Axial chest CT slice 181 of 368 (counted from the lowest slice); tube voltage 120 kVp, convolution kernel B70f; slices 2.00 mm thick, image width 319 mm.
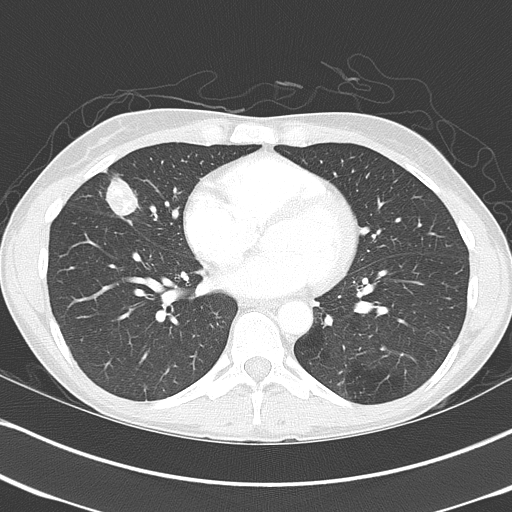
Pulmonary nodule at left=104, top=172, right=140, bottom=216 (box = the union of the readers' outlines on this slice), outlined by all four readers; longest diameter on this slice 26.0 mm on average over the four outlines (24.3–28.6 mm). The readers' prevailing ratings and who disagreed, for the whole nodule: texture 5/5 (solid), all four readers agreeing; margin 4/5 by two of four readers; the rest gave 2/5 (one), 5/5 (circumscribed) (one); most readers (three of four) put sphericity at 3/5 (ovoid), others 2/5 (one); calcification split among the readers: laminated calcification (one), absent (one), popcorn calcification (one), non-central calcification (one); internal structure soft tissue from all four readers; subtlety 5/5 from all four readers; malignancy likelihood split among the readers: 1/5 (one), 2/5 (one), 4/5 (one), 5/5 (one). Scale key (1–5): texture non-solid→solid, margin indistinct→circumscribed, sphericity linear→round, subtlety extremely subtle→obvious, malignancy likelihood highly unlikely→highly suspicious of cancer. Box edges are in pixels from the top-left corner of the image.